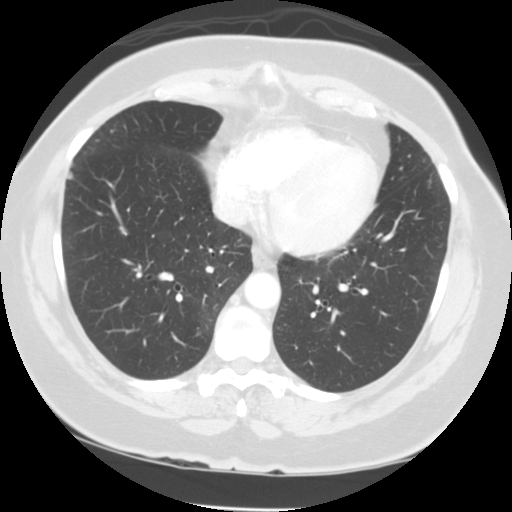
Axial chest CT slice 52 of 133 (counted from the lowest slice); 2.50 mm thick, image width 340 mm. Pulmonary nodule outlined by two of the four readers; box left=68, top=172, right=73, bottom=179 (the union of the readers' outlines on this slice); longest diameter on this slice 5.1 mm on average over the two outlines (4.8–5.4 mm). The readers' prevailing ratings and who disagreed, for the whole nodule: texture 5/5 (solid), both readers agreeing; margin split among the readers: 4/5 (one), 5/5 (circumscribed) (one); sphericity split among the readers: 3/5 (ovoid) (one), 4/5 (one); calcification absent from both readers; internal structure soft tissue, both readers agreeing; subtlety split among the readers: 3/5 (one), 4/5 (one); malignancy likelihood 2/5 from both readers. Scale key (1–5): texture non-solid→solid, margin indistinct→circumscribed, sphericity linear→round, subtlety extremely subtle→obvious, malignancy likelihood highly unlikely→highly suspicious of cancer. Box edges are in pixels from the top-left corner of the image.
Scan settings: 120 kVp, STANDARD reconstruction kernel.